Chest CT, axial plane, 120 kVp, kernel STANDARD. Slice 171/238 from the bottom of the scan; thickness 1.25 mm; image width 400 mm.
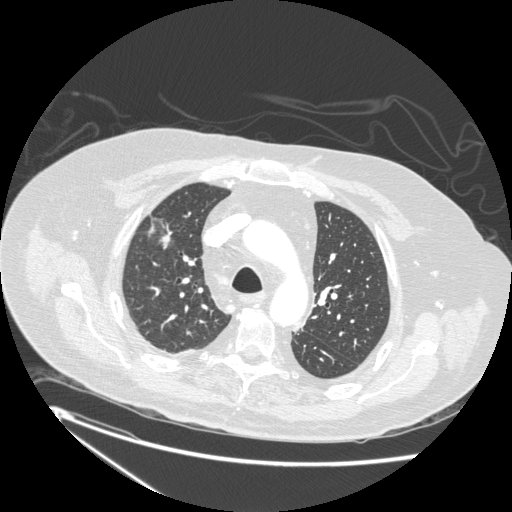
Pulmonary nodule at left=160, top=234, right=171, bottom=249 (box = the union of the readers' outlines on this slice), outlined by two of the four readers; median longest diameter on this slice 10.2 mm (readers' outlines 7.4–12.9 mm). Median ratings and the readers' spread, for the whole nodule: texture 5/5 (solid), both readers agreeing; median margin 3/5 (readers ranged 2/5 to 4/5); median sphericity 3/5 (ovoid) (readers ranged 2/5 to 4/5); calcification absent, both readers agreeing; internal structure soft tissue from both readers; subtlety 4.5/5 at the median of two readers, spread 4–5; malignancy likelihood 3/5 from both readers. Scale key (1–5): texture non-solid→solid, margin indistinct→circumscribed, sphericity linear→round, subtlety extremely subtle→obvious, malignancy likelihood highly unlikely→highly suspicious of cancer. Box edges are in pixels from the top-left corner of the image.